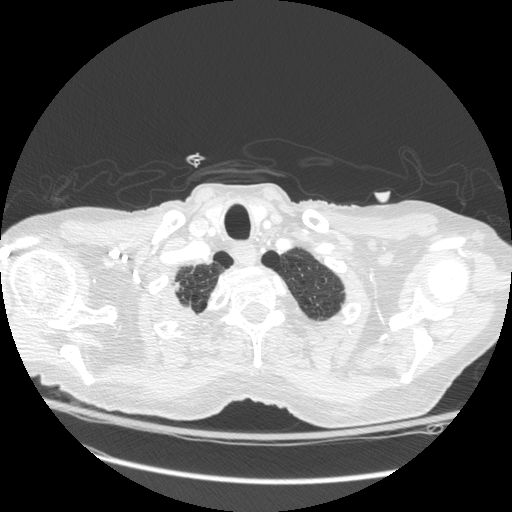
Axial slice 252 of 272 of a chest CT (slice 1 is the lowest), reconstructed with the STANDARD kernel at 120 kVp; 1.25 mm slice thickness and 380 mm image width.
Pulmonary nodule outlined by all four readers, one of them on this slice; box left=175, top=282, right=198, bottom=317 (the one reader's outline on this slice); longest diameter on this slice 29.6 mm. The readers' prevailing ratings and who disagreed, for the whole nodule: texture 5/5 (solid), all four readers agreeing; margin 3/5 by three of four readers; the rest gave 5/5 (circumscribed) (one); most readers (three of four) put sphericity at 3/5 (ovoid), others 4/5 (one); calcification absent, all four readers agreeing; internal structure soft tissue from all four readers; subtlety 5/5 from all four readers; malignancy likelihood 5/5 by three of four readers; the rest gave 4/5 (one). Scale key (1–5): texture non-solid→solid, margin indistinct→circumscribed, sphericity linear→round, subtlety extremely subtle→obvious, malignancy likelihood highly unlikely→highly suspicious of cancer. Box edges are in pixels from the top-left corner of the image.